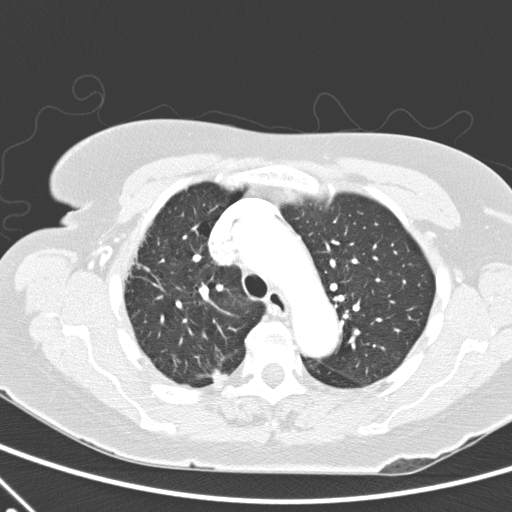
Axial chest CT slice 168 of 248 (counted from the lowest slice); tube voltage 120 kVp, convolution kernel D; slices 2.00 mm thick, image width 324 mm.
Pulmonary nodule outlined by one of the four readers; box left=211, top=371, right=228, bottom=383 (that reader's outline on this slice); longest diameter on this slice 10.9 mm. Ratings by that reader, for the whole nodule: texture 5/5 (solid); margin 1/5 (indistinct); sphericity 2/5; calcification absent; internal structure soft tissue; subtlety 4/5; malignancy likelihood 2/5. Scale key (1–5): texture non-solid→solid, margin indistinct→circumscribed, sphericity linear→round, subtlety extremely subtle→obvious, malignancy likelihood highly unlikely→highly suspicious of cancer. Box edges are in pixels from the top-left corner of the image.